One axial slice (123 of 244, counting up from the lowest) of a chest CT acquired at 120 kVp with the BONE kernel; the image is 345 mm wide and the slice is 1.25 mm thick.
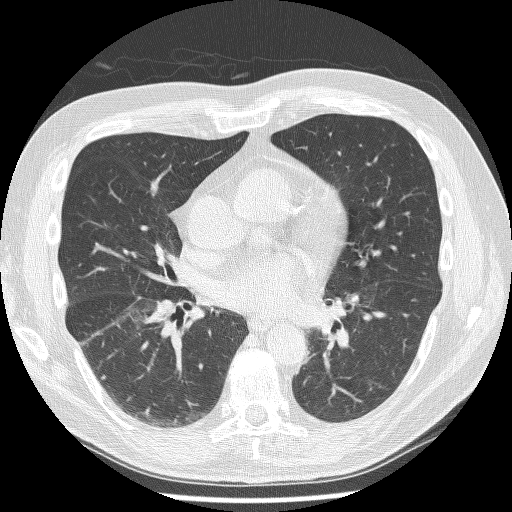
Pulmonary nodule, outlined by all four readers. Box on this slice left=101, top=374, right=106, bottom=381, the union of the readers' outlines on this slice; longest diameter on this slice 3.9 mm on average over the four outlines (2.9–4.9 mm). The readers' prevailing ratings and who disagreed, for the whole nodule: most readers (three of four) put texture at 5/5 (solid), others 4/5 (one); margin 5/5 (circumscribed) by two of four readers; the rest gave 2/5 (one), 4/5 (one); sphericity 4/5 by two of four readers; the rest gave 3/5 (ovoid) (one), 5/5 (round) (one); calcification absent, all four readers agreeing; internal structure soft tissue, all four readers agreeing; subtlety split among the readers: 3/5 (two), 4/5 (two); malignancy likelihood 2/5 by two of four readers; the rest gave 3/5 (one), 4/5 (one). Scale key (1–5): texture non-solid→solid, margin indistinct→circumscribed, sphericity linear→round, subtlety extremely subtle→obvious, malignancy likelihood highly unlikely→highly suspicious of cancer. Box edges are in pixels from the top-left corner of the image.